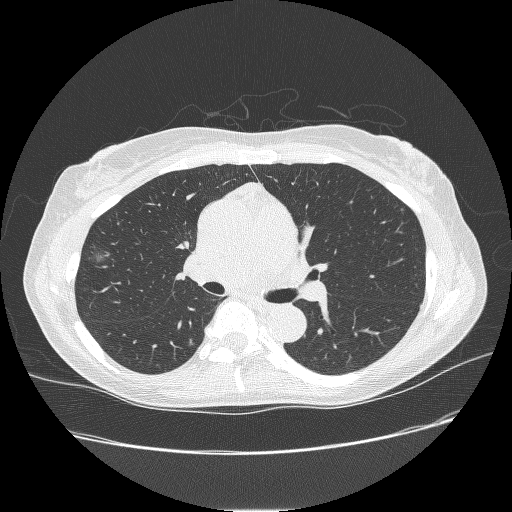
Chest CT, axial plane, 120 kVp, kernel BONE. Slice 154/238 from the bottom of the scan; thickness 1.25 mm; image width 360 mm.
Two pulmonary nodules on this slice, listed from the image's left to its right. (1) Pulmonary nodule outlined by two of the four readers; box left=86, top=248, right=108, bottom=263 (the union of the readers' outlines on this slice); longest diameter on this slice 10.9–15.8 mm across the two outlines. The readers' ratings, as ranges where they differ, for the whole nodule: texture 1/5 (non-solid), both readers agreeing; margin 1/5 (indistinct), both readers agreeing; sphericity from 3/5 (ovoid) to 4/5 across the two readers; calcification absent from both readers; internal structure soft tissue from both readers; subtlety 4/5, both readers agreeing; malignancy likelihood rated between 3 and 4 out of 5 by the two readers. (2) Pulmonary nodule outlined by one of the four readers; box left=187, top=338, right=194, bottom=346 (that reader's outline on this slice); longest diameter on this slice 6.3 mm. Ratings by that reader, for the whole nodule: texture 2/5; margin 1/5 (indistinct); sphericity 4/5; calcification absent; internal structure soft tissue; subtlety 1/5; malignancy likelihood 4/5. Scale key (1–5): texture non-solid→solid, margin indistinct→circumscribed, sphericity linear→round, subtlety extremely subtle→obvious, malignancy likelihood highly unlikely→highly suspicious of cancer. Box edges are in pixels from the top-left corner of the image.